Axial slice 86 of 258 of a chest CT (slice 1 is the lowest), reconstructed with the STANDARD kernel at 120 kVp; 1.25 mm slice thickness and 440 mm image width.
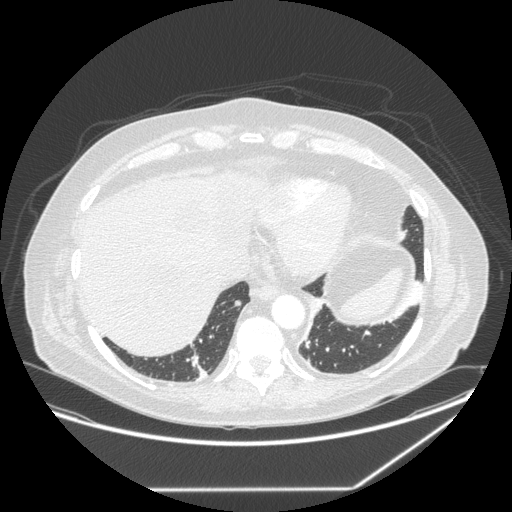
Pulmonary nodule at left=234, top=300, right=242, bottom=307 (box = the union of the readers' outlines on this slice), outlined by three of the four readers; longest diameter on this slice 6.5–7.9 mm across the three outlines. Ratings across the readers, for the whole nodule: texture 5/5 (solid) from all three readers; margin from 4/5 to 5/5 (circumscribed) across the three readers; sphericity from 4/5 to 5/5 (round) across the three readers; calcification absent, all three readers agreeing; internal structure soft tissue from all three readers; subtlety 3–5/5 (the readers disagree); malignancy likelihood from 2/5 to 3/5 across the three readers. Scale key (1–5): texture non-solid→solid, margin indistinct→circumscribed, sphericity linear→round, subtlety extremely subtle→obvious, malignancy likelihood highly unlikely→highly suspicious of cancer. Box edges are in pixels from the top-left corner of the image.